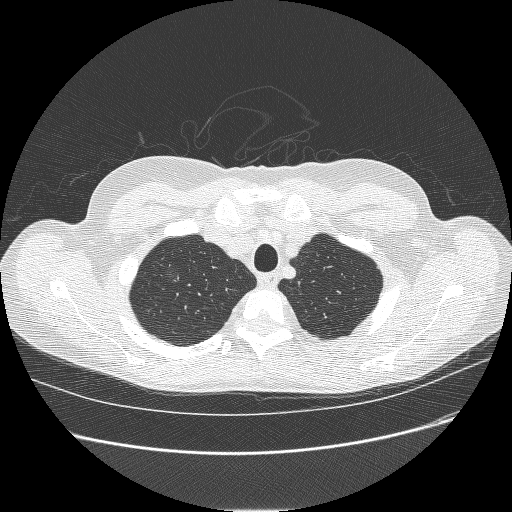
One axial slice (214 of 238, counting up from the lowest) of a chest CT acquired at 120 kVp with the BONE kernel; the image is 360 mm wide and the slice is 1.25 mm thick.
Pulmonary nodule, outlined by two of the four readers, one of them on this slice. Box on this slice left=165, top=269, right=178, bottom=282, the one reader's outline on this slice; longest diameter on this slice 10.4 mm. The readers' ratings, as ranges where they differ, for the whole nodule: texture 1/5 (non-solid), both readers agreeing; margin 1/5 (indistinct) from both readers; sphericity 4/5, both readers agreeing; calcification absent, both readers agreeing; internal structure soft tissue, both readers agreeing; subtlety 1/5, both readers agreeing; malignancy likelihood 3/5 from both readers. Scale key (1–5): texture non-solid→solid, margin indistinct→circumscribed, sphericity linear→round, subtlety extremely subtle→obvious, malignancy likelihood highly unlikely→highly suspicious of cancer. Box edges are in pixels from the top-left corner of the image.